Chest CT, axial plane, 120 kVp, kernel D. Slice 166/300 from the bottom of the scan; thickness 2.00 mm; image width 323 mm.
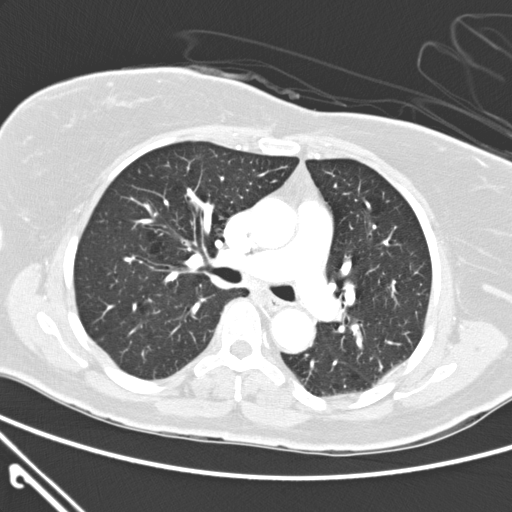
Pulmonary nodule at left=197, top=153, right=202, bottom=160 (box = the one reader's outline on this slice), outlined by three of the four readers, one of them on this slice; longest diameter on this slice 4.9 mm. Ratings, median across the readers with their spread, for the whole nodule: median texture 5/5 (solid) (readers ranged 4/5 to 5/5 (solid)); median margin 4/5 (readers ranged 3/5 to 4/5); sphericity 4/5 from all three readers; calcification absent, all three readers agreeing; internal structure soft tissue from all three readers; median subtlety 3/5 (readers ranged 3–5); malignancy likelihood 3/5 at the median of three readers, spread 2–4. Scale key (1–5): texture non-solid→solid, margin indistinct→circumscribed, sphericity linear→round, subtlety extremely subtle→obvious, malignancy likelihood highly unlikely→highly suspicious of cancer. Box edges are in pixels from the top-left corner of the image.